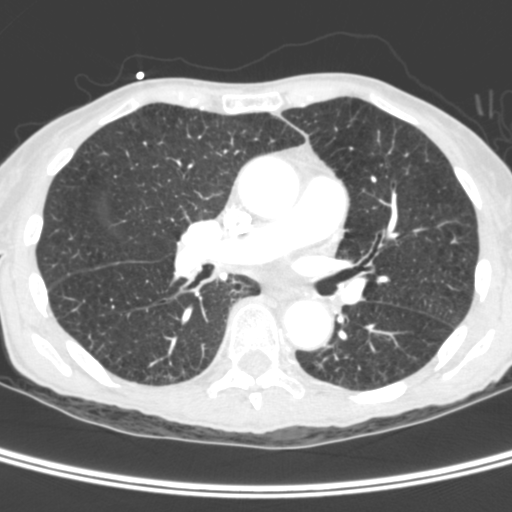
Chest CT, axial plane, 120 kVp, kernel C. Slice 206/400 from the bottom of the scan; thickness 1.50 mm; image width 270 mm.
Pulmonary nodule outlined by three of the four readers, one of them on this slice; box left=313, top=362, right=320, bottom=367 (the one reader's outline on this slice); longest diameter on this slice 4.3 mm. Ratings, by the readers' most common answer with dissent counted, for the whole nodule: texture 5/5 (solid) from all three readers; margin 4/5 by two of three readers; the rest gave 3/5 (one); most readers (two of three) put sphericity at 3/5 (ovoid), others 2/5 (one); calcification absent, all three readers agreeing; internal structure soft tissue from all three readers; subtlety 3/5 by two of three readers; the rest gave 5/5 (one); malignancy likelihood split among the readers: 1/5 (one), 2/5 (one), 4/5 (one). Scale key (1–5): texture non-solid→solid, margin indistinct→circumscribed, sphericity linear→round, subtlety extremely subtle→obvious, malignancy likelihood highly unlikely→highly suspicious of cancer. Box edges are in pixels from the top-left corner of the image.